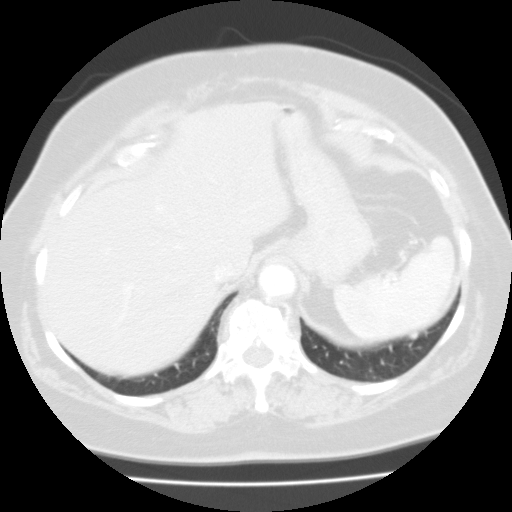
Slice 25/105 of a chest CT, counting up from the lowest; image width 328 mm, slice thickness 3.00 mm. Pulmonary nodule, outlined by all four readers. Box on this slice left=409, top=331, right=418, bottom=340, the union of the readers' outlines on this slice; longest diameter on this slice 5.9 mm on average over the four outlines (4.9–6.4 mm). Ratings, by the readers' most common answer with dissent counted, for the whole nodule: most readers (three of four) put texture at 5/5 (solid), others 4/5 (one); margin 5/5 (circumscribed) by two of four readers; the rest gave 3/5 (one), 4/5 (one); sphericity split among the readers: 4/5 (two), 5/5 (round) (two); calcification absent, all four readers agreeing; internal structure soft tissue, all four readers agreeing; subtlety 1/5 by two of four readers; the rest gave 2/5 (one), 5/5 (one); malignancy likelihood 3/5 by three of four readers; the rest gave 1/5 (one). Scale key (1–5): texture non-solid→solid, margin indistinct→circumscribed, sphericity linear→round, subtlety extremely subtle→obvious, malignancy likelihood highly unlikely→highly suspicious of cancer. Box edges are in pixels from the top-left corner of the image.
Tube voltage 135 kVp; convolution kernel FC01.